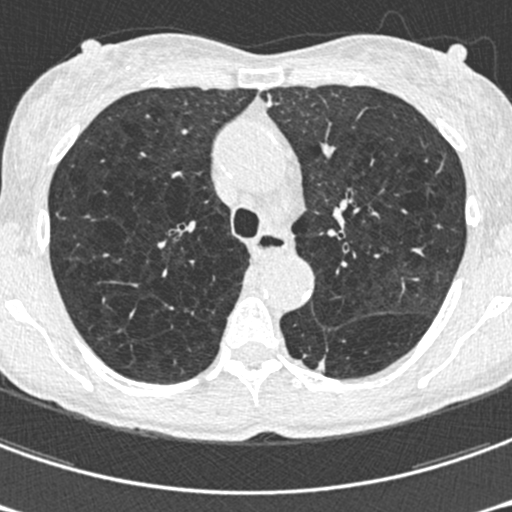
Axial chest CT slice 434 of 633 (counted from the lowest slice); 0.60 mm thick, image width 277 mm. Pulmonary nodule at left=316, top=359, right=325, bottom=372 (box = that reader's outline on this slice), outlined by one of the four readers; longest diameter on this slice 7.4 mm. Ratings by that reader, for the whole nodule: texture 5/5 (solid); margin 1/5 (indistinct); sphericity 2/5; calcification absent; internal structure soft tissue; subtlety 4/5; malignancy likelihood 3/5. Scale key (1–5): texture non-solid→solid, margin indistinct→circumscribed, sphericity linear→round, subtlety extremely subtle→obvious, malignancy likelihood highly unlikely→highly suspicious of cancer. Box edges are in pixels from the top-left corner of the image.
Scan settings: 120 kVp, B30f reconstruction kernel.